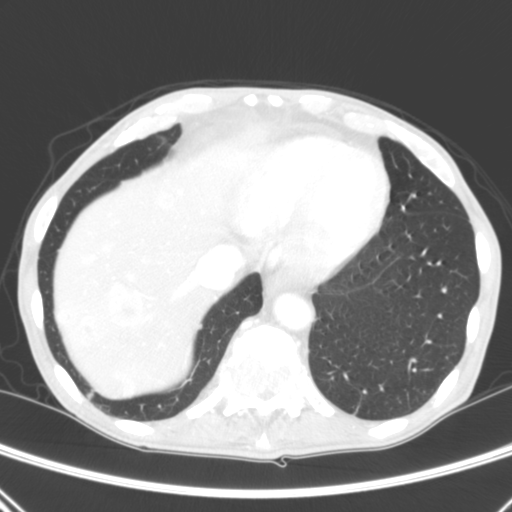
Chest CT, axial plane, 120 kVp, kernel B. Slice 67/290 from the bottom of the scan; thickness 2.00 mm; image width 327 mm.
Pulmonary nodule at left=199, top=324, right=203, bottom=329 (box = that reader's outline on this slice), outlined by one of the four readers; longest diameter on this slice 4.1 mm. That reader's ratings, for the whole nodule: texture 5/5 (solid); margin 5/5 (circumscribed); sphericity 4/5; calcification absent; internal structure soft tissue; subtlety 5/5; malignancy likelihood 3/5. Scale key (1–5): texture non-solid→solid, margin indistinct→circumscribed, sphericity linear→round, subtlety extremely subtle→obvious, malignancy likelihood highly unlikely→highly suspicious of cancer. Box edges are in pixels from the top-left corner of the image.